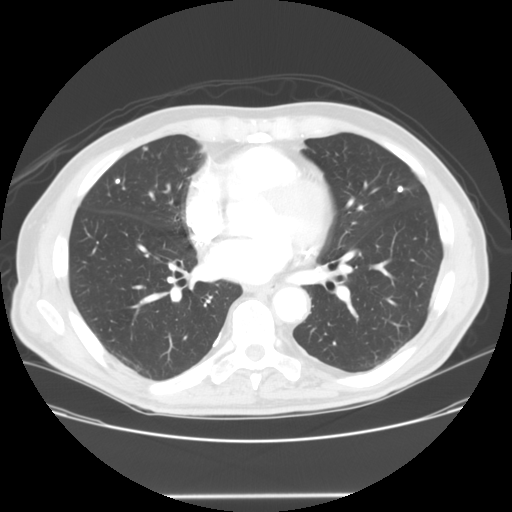
Chest CT, axial plane, 120 kVp, kernel STANDARD. Slice 60/128 from the bottom of the scan; thickness 2.50 mm; image width 380 mm.
Two pulmonary nodules are outlined on this slice; from the image's left to its right: (1) Pulmonary nodule at left=142, top=147, right=148, bottom=151 (box = the union of the readers' outlines on this slice), outlined by two of the four readers; median longest diameter on this slice 4.6 mm (readers' outlines 3.8–5.4 mm). Ratings, median across the readers with their spread, for the whole nodule: texture 5/5 (solid), both readers agreeing; margin 5/5 (circumscribed), both readers agreeing; sphericity 4.5/5 at the median of two readers, spread 4/5 to 5/5 (round); calcification absent from both readers; internal structure soft tissue, both readers agreeing; median subtlety 3.5/5 (readers ranged 3–4); malignancy likelihood 2/5, both readers agreeing. (2) Pulmonary nodule at left=397, top=186, right=404, bottom=193 (box = the union of the readers' outlines on this slice), outlined by all four readers; longest diameter on this slice 4.3–6.4 mm across the four outlines. The readers' ratings, as ranges where they differ, for the whole nodule: texture 5/5 (solid) from all four readers; margin 5/5 (circumscribed), all four readers agreeing; sphericity from 4/5 to 5/5 (round) across the four readers; calcification: solid calcification (three), absent (one); internal structure soft tissue, all four readers agreeing; subtlety rated between 3 and 5 out of 5 by the four readers; malignancy likelihood 1–2/5 (the readers disagree). Scale key (1–5): texture non-solid→solid, margin indistinct→circumscribed, sphericity linear→round, subtlety extremely subtle→obvious, malignancy likelihood highly unlikely→highly suspicious of cancer. Box edges are in pixels from the top-left corner of the image.